Axial slice 51 of 109 of a chest CT (slice 1 is the lowest), reconstructed with the FC01 kernel at 135 kVp; 3.00 mm slice thickness and 344 mm image width.
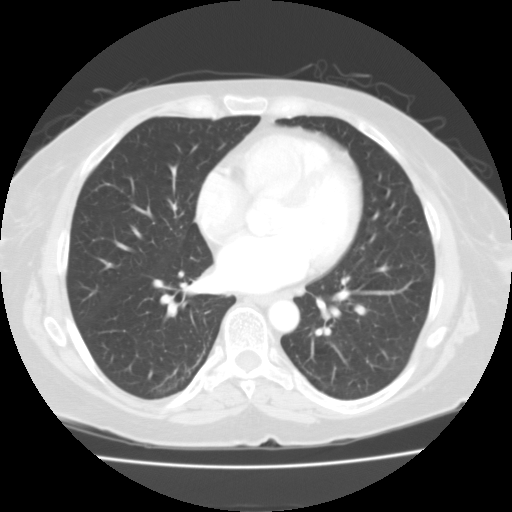
No nodule of 3 mm or larger was outlined by any of the four readers on this slice.